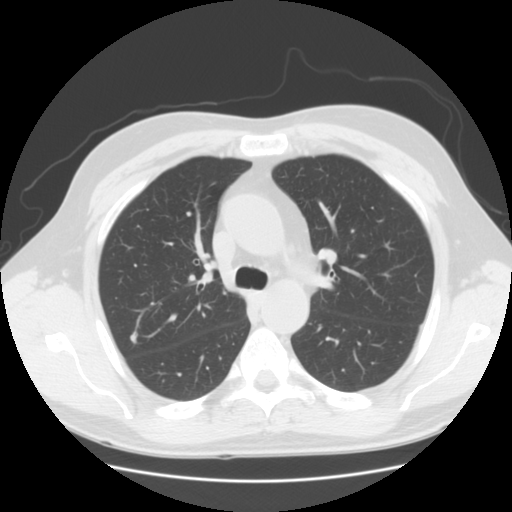
Axial slice 90 of 133 of a chest CT (slice 1 is the lowest), reconstructed with the STANDARD kernel at 120 kVp; 2.50 mm slice thickness and 360 mm image width.
Pulmonary nodule outlined by all four readers; box left=128, top=331, right=138, bottom=344 (the union of the readers' outlines on this slice); longest diameter on this slice 8.4 mm on average over the four outlines (7.9–8.7 mm). Ratings, by the readers' most common answer with dissent counted, for the whole nodule: texture 5/5 (solid), all four readers agreeing; margin split among the readers: 4/5 (two), 5/5 (circumscribed) (two); most readers (three of four) put sphericity at 3/5 (ovoid), others 5/5 (round) (one); calcification absent from all four readers; internal structure soft tissue from all four readers; most readers (three of four) put subtlety at 4/5, others 5/5 (one); malignancy likelihood 3/5 by two of four readers; the rest gave 2/5 (one), 4/5 (one). Scale key (1–5): texture non-solid→solid, margin indistinct→circumscribed, sphericity linear→round, subtlety extremely subtle→obvious, malignancy likelihood highly unlikely→highly suspicious of cancer. Box edges are in pixels from the top-left corner of the image.